Axial slice 156 of 436 of a chest CT (slice 1 is the lowest), reconstructed with the STANDARD kernel at 120 kVp; 1.25 mm slice thickness and 360 mm image width.
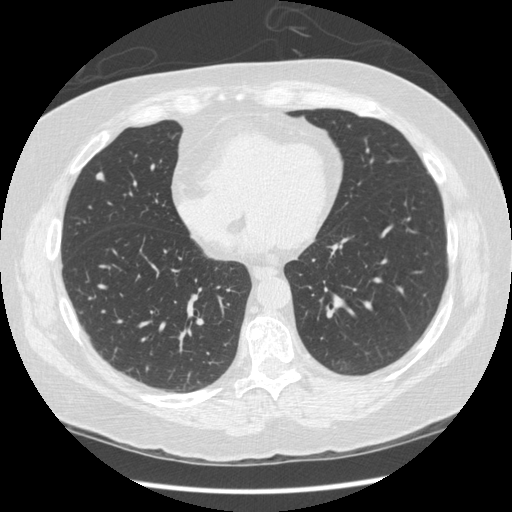
Pulmonary nodule outlined by all four readers; box left=95, top=171, right=106, bottom=182 (the union of the readers' outlines on this slice); longest diameter on this slice 6.7–9.2 mm across the four outlines. Ratings across the readers, for the whole nodule: texture 5/5 (solid), all four readers agreeing; margin from 4/5 to 5/5 (circumscribed) across the four readers; sphericity from 3/5 (ovoid) to 5/5 (round) across the four readers; calcification absent from all four readers; internal structure soft tissue, all four readers agreeing; subtlety rated between 3 and 5 out of 5 by the four readers; malignancy likelihood from 2/5 to 4/5 across the four readers. Scale key (1–5): texture non-solid→solid, margin indistinct→circumscribed, sphericity linear→round, subtlety extremely subtle→obvious, malignancy likelihood highly unlikely→highly suspicious of cancer. Box edges are in pixels from the top-left corner of the image.